One axial slice (97 of 117, counting up from the lowest) of a chest CT acquired at 130 kVp with the B31s kernel; the image is 290 mm wide and the slice is 3.00 mm thick.
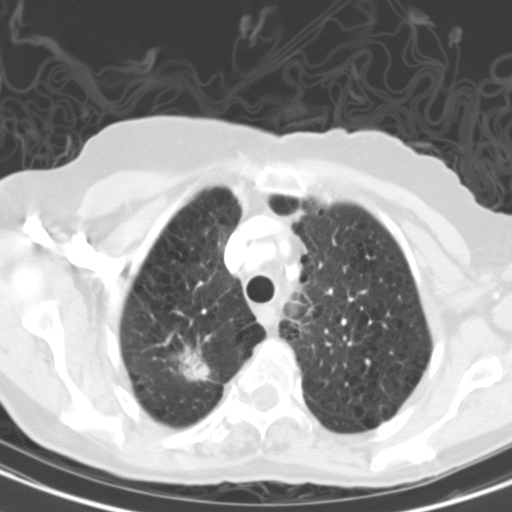
Pulmonary nodule outlined by all four readers; box left=163, top=341, right=212, bottom=382 (the union of the readers' outlines on this slice); median longest diameter on this slice 26.9 mm (readers' outlines 22.3–27.9 mm). Median ratings and the readers' spread, for the whole nodule: texture 5/5 (solid), all four readers agreeing; margin 3.5/5 at the median of four readers, spread 1/5 (indistinct) to 4/5; median sphericity 4/5 (readers ranged 3/5 (ovoid) to 5/5 (round)); calcification absent, all four readers agreeing; internal structure soft tissue from all four readers; subtlety 5/5, all four readers agreeing; malignancy likelihood 5/5, all four readers agreeing. Scale key (1–5): texture non-solid→solid, margin indistinct→circumscribed, sphericity linear→round, subtlety extremely subtle→obvious, malignancy likelihood highly unlikely→highly suspicious of cancer. Box edges are in pixels from the top-left corner of the image.